Axial slice 113 of 244 of a chest CT (slice 1 is the lowest), reconstructed with the BONE kernel at 120 kVp; 1.25 mm slice thickness and 345 mm image width.
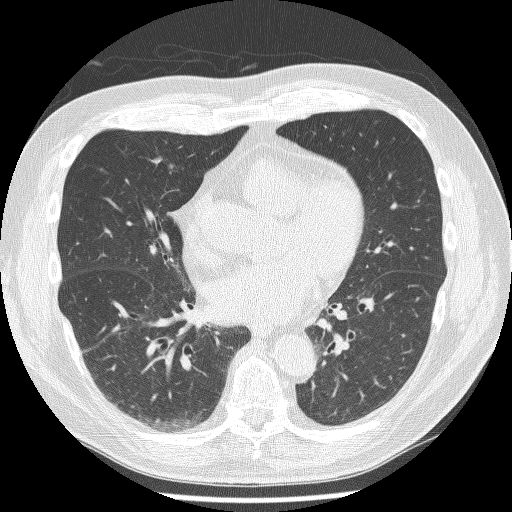
Pulmonary nodule outlined by all four readers; box left=152, top=157, right=163, bottom=164 (the union of the readers' outlines on this slice); longest diameter on this slice 5.8–7.7 mm across the four outlines. The readers' ratings, as ranges where they differ, for the whole nodule: texture from 4/5 to 5/5 (solid) across the four readers; margin from 3/5 to 5/5 (circumscribed) across the four readers; sphericity from 2/5 to 4/5 across the four readers; calcification absent, all four readers agreeing; internal structure soft tissue, all four readers agreeing; subtlety rated between 4 and 5 out of 5 by the four readers; malignancy likelihood 3/5 from all four readers. Scale key (1–5): texture non-solid→solid, margin indistinct→circumscribed, sphericity linear→round, subtlety extremely subtle→obvious, malignancy likelihood highly unlikely→highly suspicious of cancer. Box edges are in pixels from the top-left corner of the image.